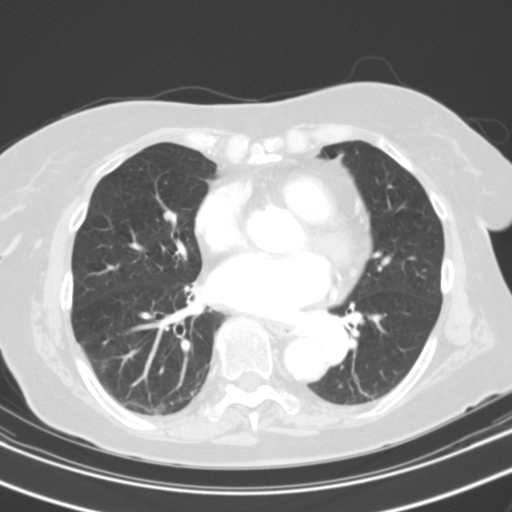
Axial chest CT slice 51 of 109 (counted from the lowest slice); tube voltage 130 kVp, convolution kernel B31s; slices 3.00 mm thick, image width 322 mm.
Two pulmonary nodules are outlined on this slice; from the image's left to its right: (1) Pulmonary nodule, outlined by one of the four readers. Box on this slice left=162, top=211, right=171, bottom=221, that reader's outline on this slice; longest diameter on this slice 8.1 mm. That reader's ratings, for the whole nodule: texture 3/5 (part-solid); margin 4/5; sphericity 4/5; calcification absent; internal structure soft tissue; subtlety 5/5; malignancy likelihood 4/5. (2) Pulmonary nodule, outlined by all four readers, three of them on this slice. Box on this slice left=193, top=287, right=206, bottom=304, the union of the readers' outlines on this slice; median longest diameter on this slice 11.0 mm (readers' outlines 10.8–11.5 mm). Median ratings and the readers' spread, for the whole nodule: texture 5/5 (solid), all four readers agreeing; median margin 4/5 (readers ranged 2/5 to 5/5 (circumscribed)); median sphericity 5/5 (round) (readers ranged 4/5 to 5/5 (round)); calcification absent from all four readers; internal structure soft tissue, all four readers agreeing; subtlety 5/5 at the median of four readers, spread 3–5; median malignancy likelihood 4.5/5 (readers ranged 3–5). Scale key (1–5): texture non-solid→solid, margin indistinct→circumscribed, sphericity linear→round, subtlety extremely subtle→obvious, malignancy likelihood highly unlikely→highly suspicious of cancer. Box edges are in pixels from the top-left corner of the image.